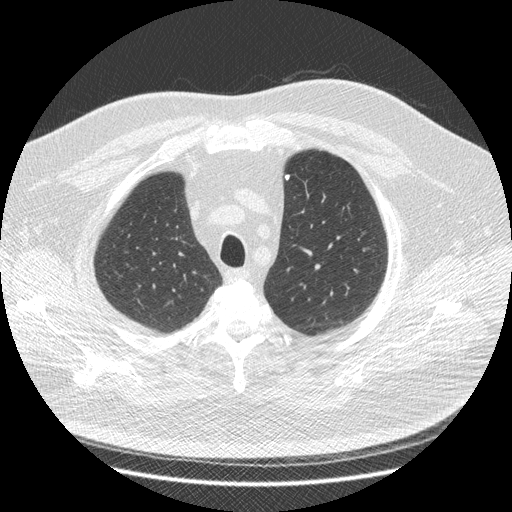
One axial slice (352 of 426, counting up from the lowest) of a chest CT acquired at 120 kVp with the STANDARD kernel; the image is 380 mm wide and the slice is 1.25 mm thick.
Pulmonary nodule, outlined by three of the four readers. Box on this slice left=284, top=174, right=291, bottom=181, the union of the readers' outlines on this slice; longest diameter on this slice 4.3–6.0 mm across the three outlines. Ratings across the readers, for the whole nodule: texture 5/5 (solid) from all three readers; margin 5/5 (circumscribed), all three readers agreeing; sphericity from 2/5 to 4/5 across the three readers; calcification solid calcification, all three readers agreeing; internal structure soft tissue from all three readers; subtlety rated between 4 and 5 out of 5 by the three readers; malignancy likelihood 1/5, all three readers agreeing. Scale key (1–5): texture non-solid→solid, margin indistinct→circumscribed, sphericity linear→round, subtlety extremely subtle→obvious, malignancy likelihood highly unlikely→highly suspicious of cancer. Box edges are in pixels from the top-left corner of the image.